Chest CT, axial plane, 120 kVp, kernel STANDARD. Slice 57/113 from the bottom of the scan; thickness 2.50 mm; image width 360 mm.
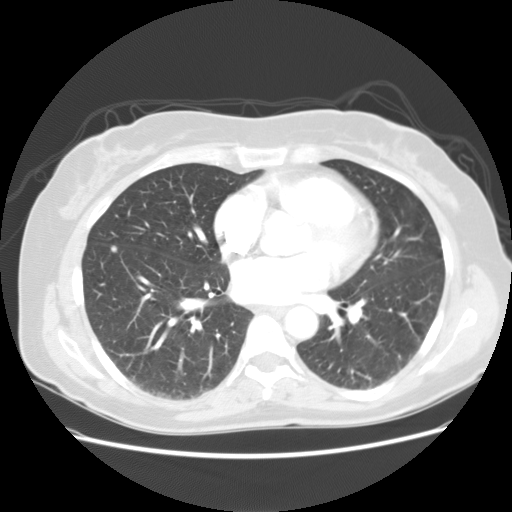
Pulmonary nodule, outlined by three of the four readers. Box on this slice left=110, top=245, right=118, bottom=253, the union of the readers' outlines on this slice; the three outlines give a longest diameter on this slice between 5.5 and 6.6 mm. The readers' ratings, as ranges where they differ, for the whole nodule: texture 5/5 (solid), all three readers agreeing; margin from 4/5 to 5/5 (circumscribed) across the three readers; sphericity from 4/5 to 5/5 (round) across the three readers; calcification absent, all three readers agreeing; internal structure soft tissue from all three readers; subtlety rated between 3 and 5 out of 5 by the three readers; malignancy likelihood 3/5 from all three readers. Scale key (1–5): texture non-solid→solid, margin indistinct→circumscribed, sphericity linear→round, subtlety extremely subtle→obvious, malignancy likelihood highly unlikely→highly suspicious of cancer. Box edges are in pixels from the top-left corner of the image.